Chest CT, axial plane, 120 kVp, kernel STANDARD. Slice 100/137 from the bottom of the scan; thickness 2.50 mm; image width 400 mm.
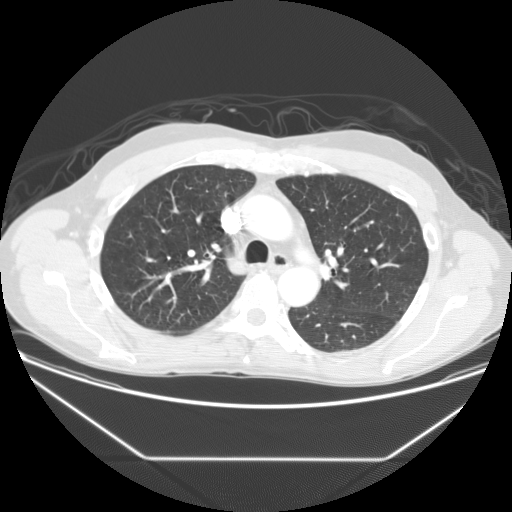
This slice carries no reader outline of a nodule 3 mm or larger.